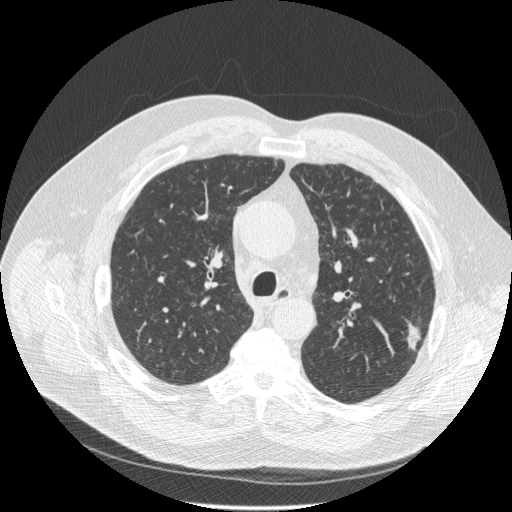
Axial slice 339 of 516 of a chest CT (slice 1 is the lowest), reconstructed with the STANDARD kernel at 120 kVp; 1.25 mm slice thickness and 420 mm image width.
Pulmonary nodule outlined by three of the four readers; box left=405, top=319, right=422, bottom=351 (the union of the readers' outlines on this slice); median longest diameter on this slice 23.7 mm (readers' outlines 20.9–27.8 mm). Median ratings and the readers' spread, for the whole nodule: median texture 4/5 (readers ranged 3/5 (part-solid) to 5/5 (solid)); median margin 3/5 (readers ranged 3/5 to 4/5); sphericity 2/5, all three readers agreeing; calcification absent, all three readers agreeing; internal structure soft tissue, all three readers agreeing; subtlety 5/5, all three readers agreeing; malignancy likelihood 4/5 from all three readers. Scale key (1–5): texture non-solid→solid, margin indistinct→circumscribed, sphericity linear→round, subtlety extremely subtle→obvious, malignancy likelihood highly unlikely→highly suspicious of cancer. Box edges are in pixels from the top-left corner of the image.